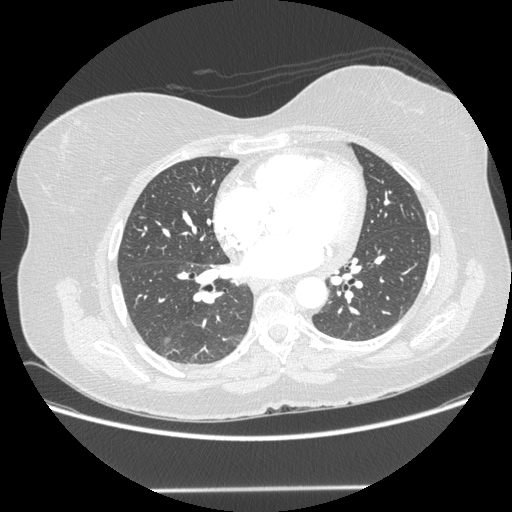
Chest CT, axial plane, 120 kVp, kernel STANDARD. Slice 92/214 from the bottom of the scan; thickness 1.25 mm; image width 400 mm.
Pulmonary nodule, outlined by all four readers. Box on this slice left=163, top=337, right=171, bottom=344, the union of the readers' outlines on this slice; longest diameter on this slice 4.2–6.7 mm across the four outlines. Ratings across the readers, for the whole nodule: texture 5/5 (solid), all four readers agreeing; margin from 4/5 to 5/5 (circumscribed) across the four readers; sphericity from 3/5 (ovoid) to 5/5 (round) across the four readers; calcification absent from all four readers; internal structure soft tissue from all four readers; subtlety from 3/5 to 5/5 across the four readers; malignancy likelihood from 2/5 to 4/5 across the four readers. Scale key (1–5): texture non-solid→solid, margin indistinct→circumscribed, sphericity linear→round, subtlety extremely subtle→obvious, malignancy likelihood highly unlikely→highly suspicious of cancer. Box edges are in pixels from the top-left corner of the image.